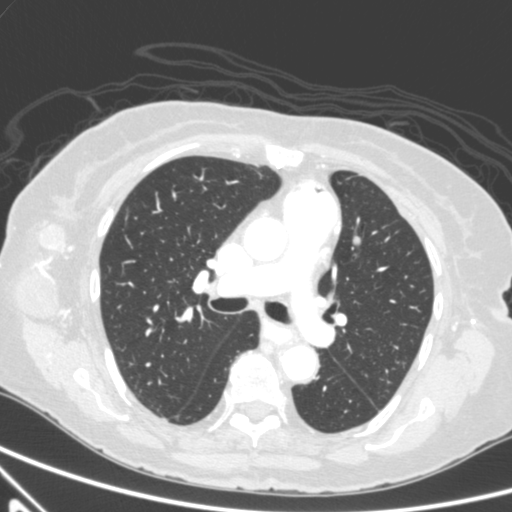
This is axial slice 349 of 590 (slice 1 is the lowest) of a chest CT; the image is 321 mm wide and the slice is 0.90 mm thick. Pulmonary nodule outlined by all four readers, three of them on this slice; box left=353, top=236, right=361, bottom=246 (the union of the readers' outlines on this slice); longest diameter on this slice 6.1 mm on average over the three outlines (5.4–7.0 mm). Ratings, by the readers' most common answer with dissent counted, for the whole nodule: texture 5/5 (solid), all four readers agreeing; margin 4/5 by two of four readers; the rest gave 3/5 (one), 5/5 (circumscribed) (one); sphericity split among the readers: 3/5 (ovoid) (two), 4/5 (two); calcification absent, all four readers agreeing; internal structure soft tissue, all four readers agreeing; subtlety 5/5 by three of four readers; the rest gave 4/5 (one); malignancy likelihood split among the readers: 3/5 (two), 5/5 (two). Scale key (1–5): texture non-solid→solid, margin indistinct→circumscribed, sphericity linear→round, subtlety extremely subtle→obvious, malignancy likelihood highly unlikely→highly suspicious of cancer. Box edges are in pixels from the top-left corner of the image.
Tube voltage 120 kVp; convolution kernel B.